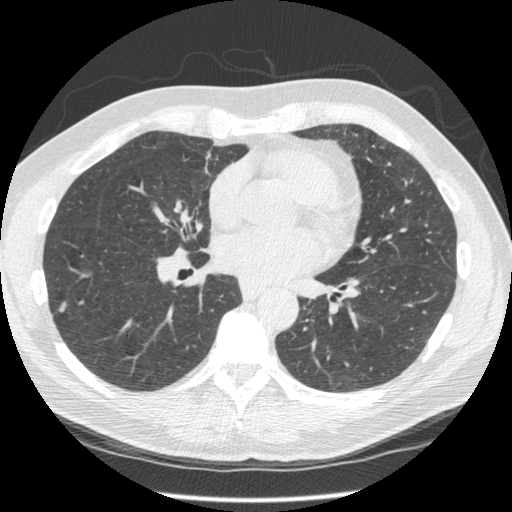
Chest CT, axial plane, 120 kVp, kernel STANDARD. Slice 239/545 from the bottom of the scan; thickness 1.25 mm; image width 360 mm.
Pulmonary nodule outlined by all four readers; box left=56, top=300, right=67, bottom=313 (the union of the readers' outlines on this slice); longest diameter on this slice 8.0–10.5 mm across the four outlines. The readers' ratings, as ranges where they differ, for the whole nodule: texture 5/5 (solid), all four readers agreeing; margin from 3/5 to 5/5 (circumscribed) across the four readers; sphericity from 2/5 to 5/5 (round) across the four readers; calcification absent, all four readers agreeing; internal structure soft tissue, all four readers agreeing; subtlety from 3/5 to 5/5 across the four readers; malignancy likelihood 2–5/5 (the readers disagree). Scale key (1–5): texture non-solid→solid, margin indistinct→circumscribed, sphericity linear→round, subtlety extremely subtle→obvious, malignancy likelihood highly unlikely→highly suspicious of cancer. Box edges are in pixels from the top-left corner of the image.